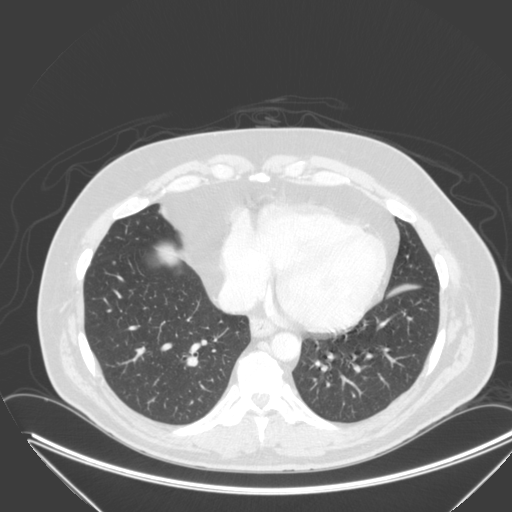
Slice 109/315 of a chest CT, counting up from the lowest; image width 425 mm, slice thickness 2.00 mm. Pulmonary nodule, outlined by one of the four readers. Box on this slice left=113, top=261, right=116, bottom=265, that reader's outline on this slice; longest diameter on this slice 3.7 mm. Ratings by that reader, for the whole nodule: texture 4/5; margin 5/5 (circumscribed); sphericity 5/5 (round); calcification absent; internal structure soft tissue; subtlety 5/5; malignancy likelihood 3/5. Scale key (1–5): texture non-solid→solid, margin indistinct→circumscribed, sphericity linear→round, subtlety extremely subtle→obvious, malignancy likelihood highly unlikely→highly suspicious of cancer. Box edges are in pixels from the top-left corner of the image.
Acquired at 120 kVp and reconstructed with the B kernel.